Axial chest CT slice 354 of 503 (counted from the lowest slice); tube voltage 120 kVp, convolution kernel STANDARD; slices 1.25 mm thick, image width 380 mm.
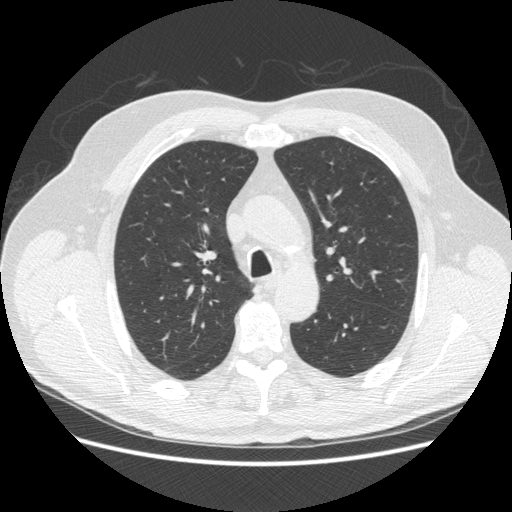
Pulmonary nodule at left=156, top=216, right=164, bottom=224 (box = the union of the readers' outlines on this slice), outlined by all four readers; longest diameter on this slice 3.7–6.4 mm across the four outlines. Ratings across the readers, for the whole nodule: texture from 1/5 (non-solid) to 3/5 (part-solid) across the four readers; margin from 2/5 to 5/5 (circumscribed) across the four readers; sphericity from 4/5 to 5/5 (round) across the four readers; calcification absent, all four readers agreeing; internal structure soft tissue from all four readers; subtlety 1–5/5 (the readers disagree); malignancy likelihood from 2/5 to 4/5 across the four readers. Scale key (1–5): texture non-solid→solid, margin indistinct→circumscribed, sphericity linear→round, subtlety extremely subtle→obvious, malignancy likelihood highly unlikely→highly suspicious of cancer. Box edges are in pixels from the top-left corner of the image.